One axial slice (117 of 238, counting up from the lowest) of a chest CT acquired at 120 kVp with the STANDARD kernel; the image is 320 mm wide and the slice is 1.25 mm thick.
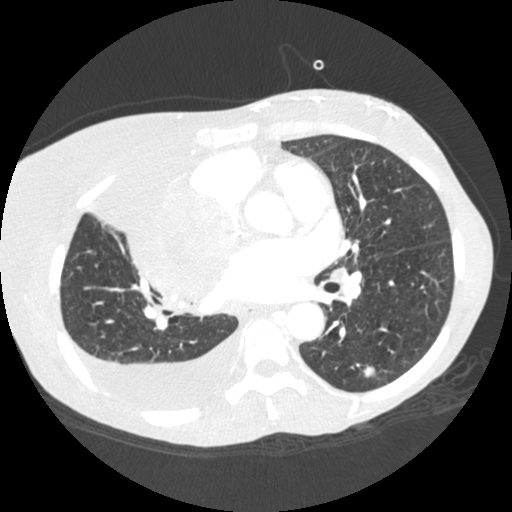
Pulmonary nodule at left=362, top=365, right=377, bottom=378 (box = the union of the readers' outlines on this slice), outlined by all four readers; longest diameter on this slice 8.5 mm on average over the four outlines (8.1–9.5 mm). Ratings, by the readers' most common answer with dissent counted, for the whole nodule: texture 5/5 (solid), all four readers agreeing; margin 4/5 from all four readers; sphericity split among the readers: 4/5 (two), 5/5 (round) (two); calcification absent, all four readers agreeing; internal structure soft tissue, all four readers agreeing; subtlety split among the readers: 4/5 (two), 5/5 (two); malignancy likelihood 4/5 by two of four readers; the rest gave 3/5 (one), 5/5 (one). Scale key (1–5): texture non-solid→solid, margin indistinct→circumscribed, sphericity linear→round, subtlety extremely subtle→obvious, malignancy likelihood highly unlikely→highly suspicious of cancer. Box edges are in pixels from the top-left corner of the image.